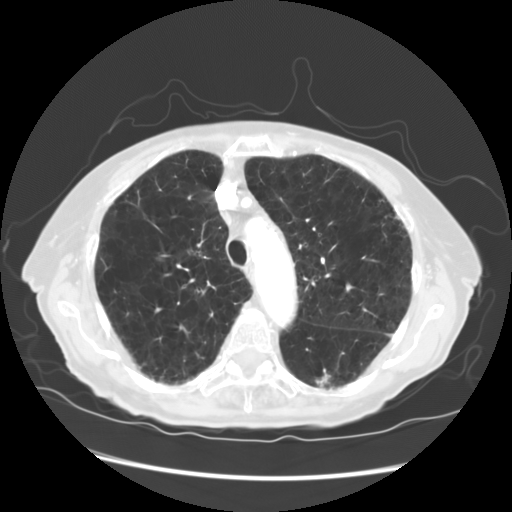
Chest CT, axial plane, 120 kVp, kernel STANDARD. Slice 103/133 from the bottom of the scan; thickness 2.50 mm; image width 360 mm.
Pulmonary nodule outlined by all four readers; box left=315, top=373, right=332, bottom=387 (the union of the readers' outlines on this slice); longest diameter on this slice 10.7–12.7 mm across the four outlines. The readers' ratings, as ranges where they differ, for the whole nodule: texture from 4/5 to 5/5 (solid) across the four readers; margin from 2/5 to 4/5 across the four readers; sphericity from 2/5 to 5/5 (round) across the four readers; calcification absent, all four readers agreeing; internal structure soft tissue from all four readers; subtlety rated between 4 and 5 out of 5 by the four readers; malignancy likelihood from 4/5 to 5/5 across the four readers. Scale key (1–5): texture non-solid→solid, margin indistinct→circumscribed, sphericity linear→round, subtlety extremely subtle→obvious, malignancy likelihood highly unlikely→highly suspicious of cancer. Box edges are in pixels from the top-left corner of the image.